Chest CT, axial plane, 120 kVp, kernel STANDARD. Slice 309/490 from the bottom of the scan; thickness 1.25 mm; image width 280 mm.
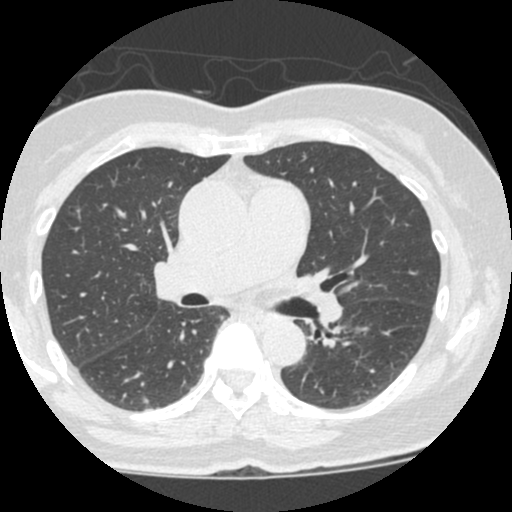
Pulmonary nodule outlined by all four readers, three of them on this slice; box left=141, top=395, right=149, bottom=404 (the union of the readers' outlines on this slice); the three outlines give a longest diameter on this slice between 3.9 and 5.6 mm. The readers' ratings, as ranges where they differ, for the whole nodule: texture 5/5 (solid) from all four readers; margin from 3/5 to 5/5 (circumscribed) across the four readers; sphericity from 3/5 (ovoid) to 5/5 (round) across the four readers; calcification absent from all four readers; internal structure soft tissue from all four readers; subtlety rated between 3 and 4 out of 5 by the four readers; malignancy likelihood rated between 2 and 3 out of 5 by the four readers. Scale key (1–5): texture non-solid→solid, margin indistinct→circumscribed, sphericity linear→round, subtlety extremely subtle→obvious, malignancy likelihood highly unlikely→highly suspicious of cancer. Box edges are in pixels from the top-left corner of the image.